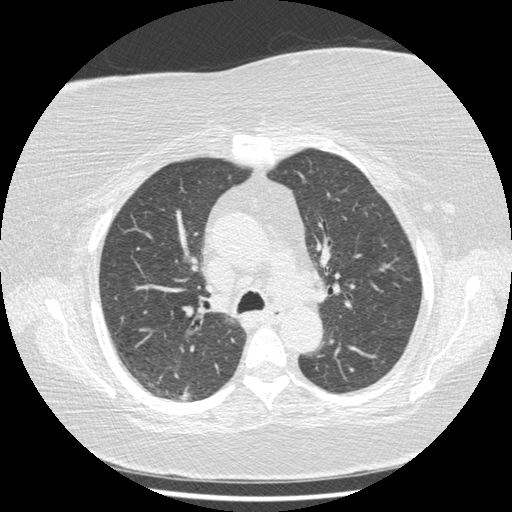
Chest CT, axial plane, 120 kVp, kernel STANDARD. Slice 297/417 from the bottom of the scan; thickness 1.25 mm; image width 360 mm.
Pulmonary nodule at left=178, top=392, right=192, bottom=401 (box = the union of the readers' outlines on this slice), outlined by all four readers; longest diameter on this slice 8.0 mm on average over the four outlines (6.6–10.1 mm). Ratings, by the readers' most common answer with dissent counted, for the whole nodule: texture 5/5 (solid), all four readers agreeing; most readers (three of four) put margin at 5/5 (circumscribed), others 4/5 (one); sphericity 5/5 (round) by two of four readers; the rest gave 3/5 (ovoid) (one), 4/5 (one); calcification absent from all four readers; internal structure soft tissue, all four readers agreeing; subtlety 5/5 by two of four readers; the rest gave 3/5 (one), 4/5 (one); malignancy likelihood 4/5 by two of four readers; the rest gave 2/5 (one), 3/5 (one). Scale key (1–5): texture non-solid→solid, margin indistinct→circumscribed, sphericity linear→round, subtlety extremely subtle→obvious, malignancy likelihood highly unlikely→highly suspicious of cancer. Box edges are in pixels from the top-left corner of the image.